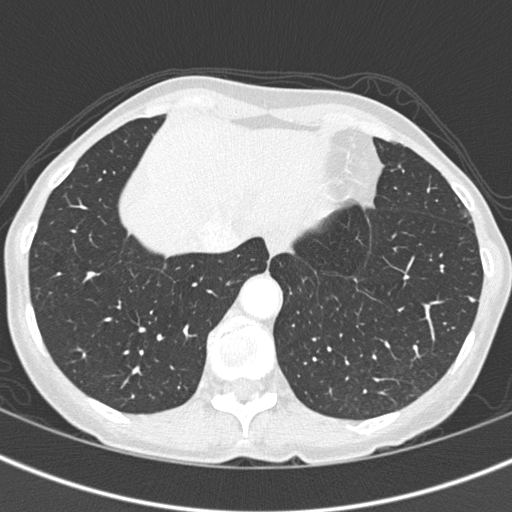
One axial slice (132 of 375, counting up from the lowest) of a chest CT acquired at 120 kVp with the B45f kernel; the image is 300 mm wide and the slice is 1.00 mm thick.
Pulmonary nodule outlined by one of the four readers; box left=468, top=297, right=475, bottom=302 (that reader's outline on this slice); longest diameter on this slice 4.5 mm. Ratings by that reader, for the whole nodule: texture 5/5 (solid); margin 4/5; sphericity 4/5; calcification absent; internal structure soft tissue; subtlety 3/5; malignancy likelihood 4/5. Scale key (1–5): texture non-solid→solid, margin indistinct→circumscribed, sphericity linear→round, subtlety extremely subtle→obvious, malignancy likelihood highly unlikely→highly suspicious of cancer. Box edges are in pixels from the top-left corner of the image.